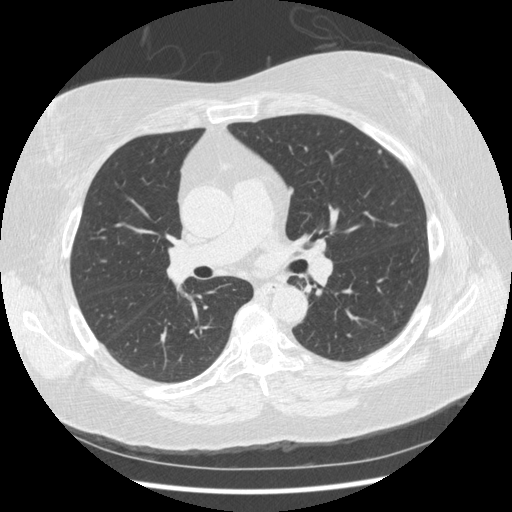
Axial chest CT slice 238 of 436 (counted from the lowest slice); 1.25 mm thick, image width 360 mm. Pulmonary nodule outlined by one of the four readers; box left=378, top=150, right=382, bottom=154 (that reader's outline on this slice); longest diameter on this slice 3.5 mm. That reader's ratings, for the whole nodule: texture 5/5 (solid); margin 5/5 (circumscribed); sphericity 5/5 (round); calcification absent; internal structure soft tissue; subtlety 5/5; malignancy likelihood 2/5. Scale key (1–5): texture non-solid→solid, margin indistinct→circumscribed, sphericity linear→round, subtlety extremely subtle→obvious, malignancy likelihood highly unlikely→highly suspicious of cancer. Box edges are in pixels from the top-left corner of the image.
Acquired at 120 kVp and reconstructed with the STANDARD kernel.